Axial chest CT slice 194 of 253 (counted from the lowest slice); tube voltage 120 kVp, convolution kernel BONE; slices 1.25 mm thick, image width 320 mm.
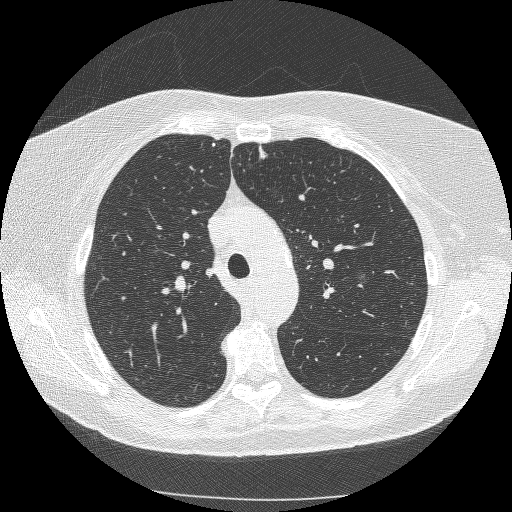
Pulmonary nodule outlined by one of the four readers; box left=259, top=145, right=269, bottom=161 (that reader's outline on this slice); longest diameter on this slice 10.2 mm. Ratings by that reader, for the whole nodule: texture 5/5 (solid); margin 4/5; sphericity 2/5; calcification absent; internal structure soft tissue; subtlety 3/5; malignancy likelihood 3/5. Scale key (1–5): texture non-solid→solid, margin indistinct→circumscribed, sphericity linear→round, subtlety extremely subtle→obvious, malignancy likelihood highly unlikely→highly suspicious of cancer. Box edges are in pixels from the top-left corner of the image.